One axial slice (48 of 376, counting up from the lowest) of a chest CT acquired at 120 kVp with the B30f kernel; the image is 236 mm wide and the slice is 0.75 mm thick.
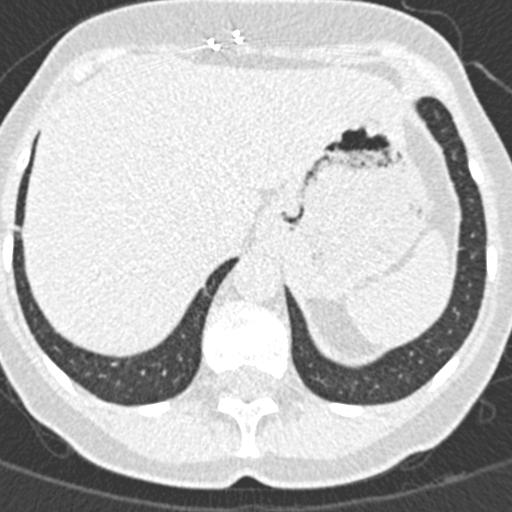
Pulmonary nodule outlined by all four readers, three of them on this slice; box left=15, top=225, right=20, bottom=232 (the union of the readers' outlines on this slice); longest diameter on this slice 3.4 mm on average over the three outlines (3.3–3.6 mm). The readers' prevailing ratings and who disagreed, for the whole nodule: texture 5/5 (solid) by three of four readers; the rest gave 4/5 (one); margin split among the readers: 4/5 (two), 5/5 (circumscribed) (two); sphericity split among the readers: 3/5 (ovoid) (two), 4/5 (two); calcification absent, all four readers agreeing; internal structure soft tissue, all four readers agreeing; subtlety 5/5 by three of four readers; the rest gave 3/5 (one); malignancy likelihood 3/5 by two of four readers; the rest gave 2/5 (one), 4/5 (one). Scale key (1–5): texture non-solid→solid, margin indistinct→circumscribed, sphericity linear→round, subtlety extremely subtle→obvious, malignancy likelihood highly unlikely→highly suspicious of cancer. Box edges are in pixels from the top-left corner of the image.